Axial slice 44 of 148 of a chest CT (slice 1 is the lowest), reconstructed with the STANDARD kernel at 120 kVp; 2.50 mm slice thickness and 360 mm image width.
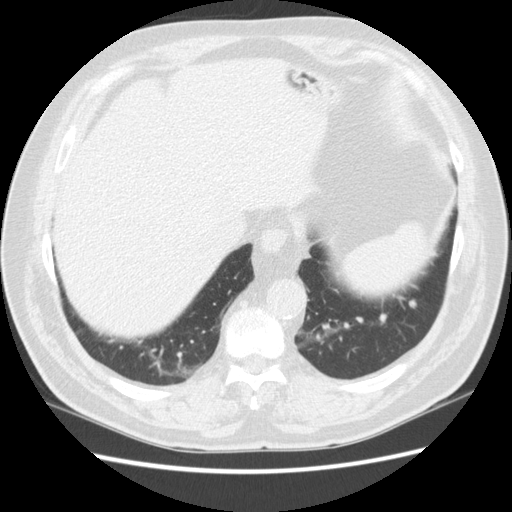
Pulmonary nodule at left=409, top=299, right=417, bottom=309 (box = the union of the readers' outlines on this slice), outlined by two of the four readers; longest diameter on this slice 7.0 mm on average over the two outlines (6.6–7.3 mm). The readers' prevailing ratings and who disagreed, for the whole nodule: texture 5/5 (solid), both readers agreeing; margin split among the readers: 2/5 (one), 4/5 (one); sphericity 5/5 (round), both readers agreeing; calcification absent from both readers; internal structure soft tissue, both readers agreeing; subtlety 3/5, both readers agreeing; malignancy likelihood split among the readers: 2/5 (one), 3/5 (one). Scale key (1–5): texture non-solid→solid, margin indistinct→circumscribed, sphericity linear→round, subtlety extremely subtle→obvious, malignancy likelihood highly unlikely→highly suspicious of cancer. Box edges are in pixels from the top-left corner of the image.